Chest CT, axial plane, 120 kVp, kernel B30f. Slice 90/181 from the bottom of the scan; thickness 2.00 mm; image width 340 mm.
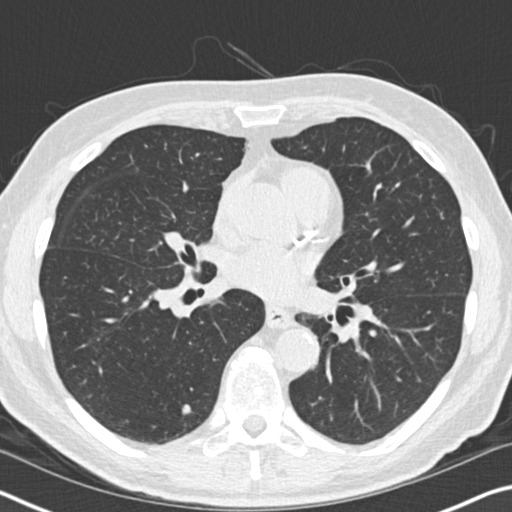
Pulmonary nodule at left=181, top=403, right=192, bottom=416 (box = the union of the readers' outlines on this slice), outlined by all four readers; median longest diameter on this slice 8.7 mm (readers' outlines 6.6–9.0 mm). Ratings, median across the readers with their spread, for the whole nodule: texture 5/5 (solid) at the median of four readers, spread 4/5 to 5/5 (solid); margin 4/5, all four readers agreeing; sphericity 4.5/5 at the median of four readers, spread 2/5 to 5/5 (round); calcification absent, all four readers agreeing; internal structure soft tissue, all four readers agreeing; median subtlety 4/5 (readers ranged 3–5); malignancy likelihood 2.5/5 at the median of four readers, spread 2–3. Scale key (1–5): texture non-solid→solid, margin indistinct→circumscribed, sphericity linear→round, subtlety extremely subtle→obvious, malignancy likelihood highly unlikely→highly suspicious of cancer. Box edges are in pixels from the top-left corner of the image.